One axial slice (103 of 300, counting up from the lowest) of a chest CT acquired at 120 kVp with the C kernel; the image is 366 mm wide and the slice is 2.00 mm thick.
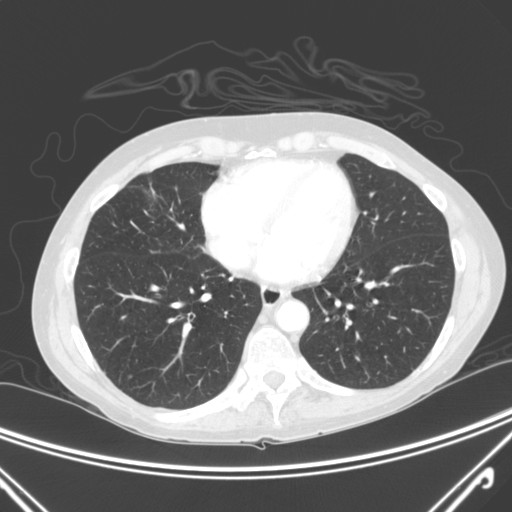
Pulmonary nodule, outlined by three of the four readers. Box on this slice left=128, top=374, right=132, bottom=379, the union of the readers' outlines on this slice; longest diameter on this slice 3.6 mm on average over the three outlines (3.2–4.0 mm). Ratings, by the readers' most common answer with dissent counted, for the whole nodule: texture 5/5 (solid) from all three readers; margin 4/5 by two of three readers; the rest gave 5/5 (circumscribed) (one); most readers (two of three) put sphericity at 5/5 (round), others 4/5 (one); calcification absent, all three readers agreeing; internal structure soft tissue from all three readers; subtlety split among the readers: 3/5 (one), 4/5 (one), 5/5 (one); malignancy likelihood 3/5 by two of three readers; the rest gave 2/5 (one). Scale key (1–5): texture non-solid→solid, margin indistinct→circumscribed, sphericity linear→round, subtlety extremely subtle→obvious, malignancy likelihood highly unlikely→highly suspicious of cancer. Box edges are in pixels from the top-left corner of the image.